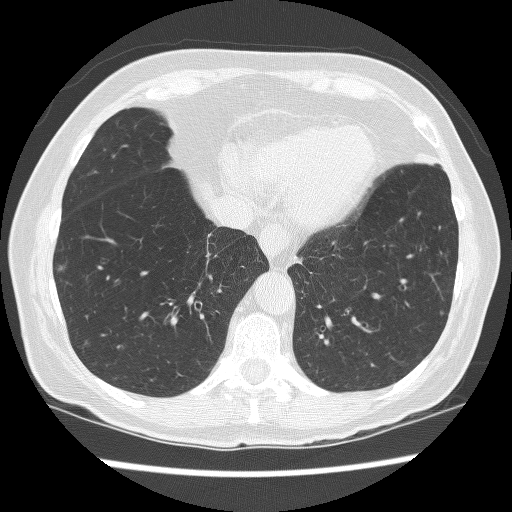
Chest CT, axial plane, 120 kVp, kernel BONE. Slice 76/241 from the bottom of the scan; thickness 1.25 mm; image width 312 mm.
Two pulmonary nodules on this slice, listed from the image's left to its right. (1) Pulmonary nodule, outlined by one of the four readers. Box on this slice left=57, top=264, right=66, bottom=272, that reader's outline on this slice; longest diameter on this slice 6.3 mm. Ratings by that reader, for the whole nodule: texture 1/5 (non-solid); margin 1/5 (indistinct); sphericity 4/5; calcification absent; internal structure soft tissue; subtlety 3/5; malignancy likelihood 4/5. (2) Pulmonary nodule at left=439, top=310, right=444, bottom=317 (box = the union of the readers' outlines on this slice), outlined by two of the four readers; longest diameter on this slice 3.6–4.9 mm across the two outlines. Ratings across the readers, for the whole nodule: texture from 3/5 (part-solid) to 4/5 across the two readers; margin from 2/5 to 5/5 (circumscribed) across the two readers; sphericity 3/5 (ovoid) from both readers; calcification absent, both readers agreeing; internal structure soft tissue from both readers; subtlety rated between 2 and 3 out of 5 by the two readers; malignancy likelihood rated between 2 and 3 out of 5 by the two readers. Scale key (1–5): texture non-solid→solid, margin indistinct→circumscribed, sphericity linear→round, subtlety extremely subtle→obvious, malignancy likelihood highly unlikely→highly suspicious of cancer. Box edges are in pixels from the top-left corner of the image.